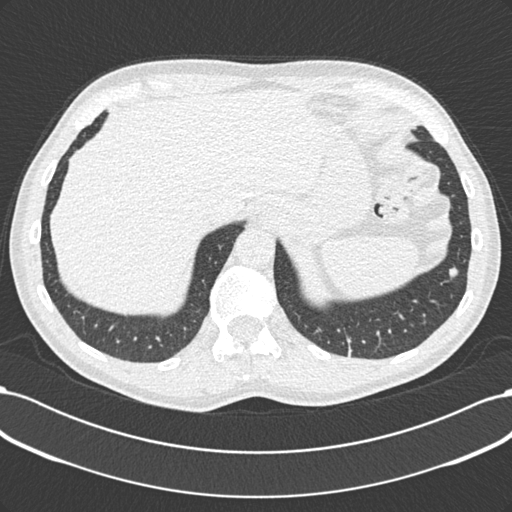
Axial slice 47 of 198 of a chest CT (slice 1 is the lowest), reconstructed with the B30f kernel at 120 kVp; 2.00 mm slice thickness and 360 mm image width.
Pulmonary nodule, outlined by all four readers. Box on this slice left=449, top=267, right=458, bottom=278, the union of the readers' outlines on this slice; median longest diameter on this slice 7.9 mm (readers' outlines 6.9–9.2 mm). Ratings, median across the readers with their spread, for the whole nodule: median texture 5/5 (solid) (readers ranged 4/5 to 5/5 (solid)); margin 5/5 (circumscribed) at the median of four readers, spread 4/5 to 5/5 (circumscribed); median sphericity 4/5 (readers ranged 4/5 to 5/5 (round)); calcification absent from all four readers; internal structure soft tissue from all four readers; subtlety 4.5/5 at the median of four readers, spread 4–5; malignancy likelihood 3/5 at the median of four readers, spread 3–4. Scale key (1–5): texture non-solid→solid, margin indistinct→circumscribed, sphericity linear→round, subtlety extremely subtle→obvious, malignancy likelihood highly unlikely→highly suspicious of cancer. Box edges are in pixels from the top-left corner of the image.